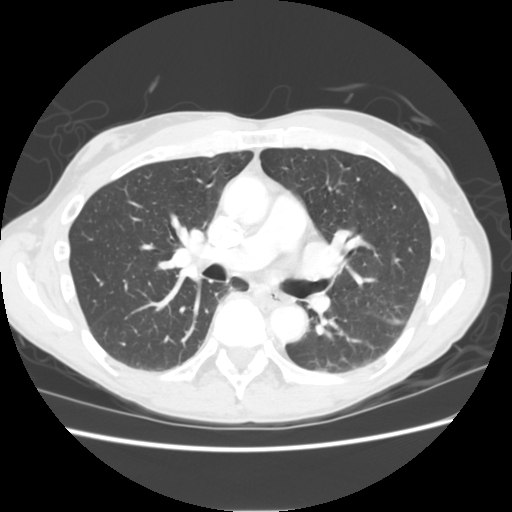
Slice 132/255 of a chest CT, counting up from the lowest; image width 340 mm, slice thickness 2.50 mm. No nodule of 3 mm or larger was outlined by any of the four readers on this slice.
Acquired at 120 kVp and reconstructed with the STANDARD kernel.